Axial slice 100 of 133 of a chest CT (slice 1 is the lowest), reconstructed with the STANDARD kernel at 120 kVp; 2.50 mm slice thickness and 360 mm image width.
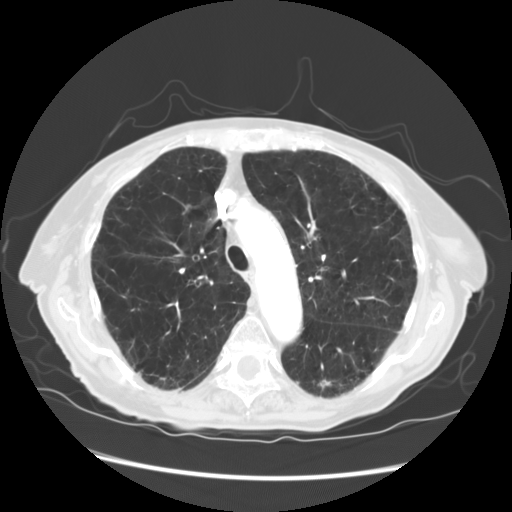
Pulmonary nodule, outlined by all four readers. Box on this slice left=317, top=379, right=332, bottom=391, the union of the readers' outlines on this slice; median longest diameter on this slice 9.5 mm (readers' outlines 9.4–10.6 mm). Median ratings and the readers' spread, for the whole nodule: median texture 4.5/5 (readers ranged 4/5 to 5/5 (solid)); margin 2.5/5 at the median of four readers, spread 2/5 to 4/5; sphericity 3.5/5 at the median of four readers, spread 2/5 to 5/5 (round); calcification absent, all four readers agreeing; internal structure soft tissue, all four readers agreeing; median subtlety 4/5 (readers ranged 4–5); malignancy likelihood 4/5 at the median of four readers, spread 4–5. Scale key (1–5): texture non-solid→solid, margin indistinct→circumscribed, sphericity linear→round, subtlety extremely subtle→obvious, malignancy likelihood highly unlikely→highly suspicious of cancer. Box edges are in pixels from the top-left corner of the image.